One axial slice (94 of 280, counting up from the lowest) of a chest CT acquired at 120 kVp with the D kernel; the image is 341 mm wide and the slice is 1.00 mm thick.
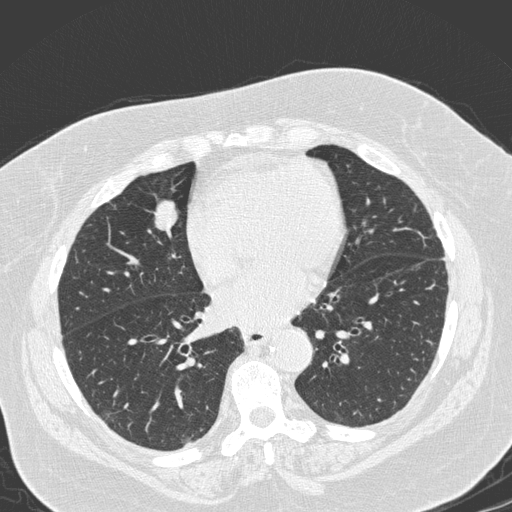
Two pulmonary nodules are outlined on this slice; from the image's left to its right: (1) Pulmonary nodule, outlined by two of the four readers. Box on this slice left=101, top=409, right=117, bottom=422, the union of the readers' outlines on this slice; the two outlines give a longest diameter on this slice between 9.1 and 11.9 mm. The readers' ratings, as ranges where they differ, for the whole nodule: texture 1/5 (non-solid), both readers agreeing; margin 2/5 from both readers; sphericity from 3/5 (ovoid) to 5/5 (round) across the two readers; calcification absent, both readers agreeing; internal structure soft tissue, both readers agreeing; subtlety from 1/5 to 4/5 across the two readers; malignancy likelihood from 2/5 to 3/5 across the two readers. (2) Pulmonary nodule at left=154, top=198, right=179, bottom=232 (box = the union of the readers' outlines on this slice), outlined by all four readers; longest diameter on this slice 21.7 mm on average over the four outlines (20.3–24.2 mm). The readers' prevailing ratings and who disagreed, for the whole nodule: texture 5/5 (solid) from all four readers; margin split among the readers: 4/5 (two), 5/5 (circumscribed) (two); sphericity 5/5 (round) by two of four readers; the rest gave 3/5 (ovoid) (one), 4/5 (one); calcification absent from all four readers; internal structure soft tissue from all four readers; subtlety 5/5, all four readers agreeing; malignancy likelihood 5/5 by two of four readers; the rest gave 2/5 (one), 4/5 (one). Scale key (1–5): texture non-solid→solid, margin indistinct→circumscribed, sphericity linear→round, subtlety extremely subtle→obvious, malignancy likelihood highly unlikely→highly suspicious of cancer. Box edges are in pixels from the top-left corner of the image.